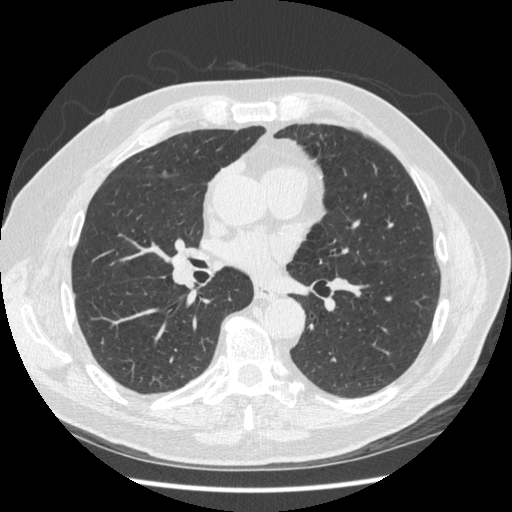
One axial slice (229 of 477, counting up from the lowest) of a chest CT acquired at 120 kVp with the STANDARD kernel; the image is 360 mm wide and the slice is 1.25 mm thick.
Pulmonary nodule outlined by two of the four readers, one of them on this slice; box left=149, top=166, right=153, bottom=169 (the one reader's outline on this slice); longest diameter on this slice 3.1 mm. The readers' ratings, as ranges where they differ, for the whole nodule: texture 5/5 (solid) from both readers; margin from 4/5 to 5/5 (circumscribed) across the two readers; sphericity from 2/5 to 5/5 (round) across the two readers; calcification absent, both readers agreeing; internal structure soft tissue from both readers; subtlety 3/5 from both readers; malignancy likelihood from 2/5 to 3/5 across the two readers. Scale key (1–5): texture non-solid→solid, margin indistinct→circumscribed, sphericity linear→round, subtlety extremely subtle→obvious, malignancy likelihood highly unlikely→highly suspicious of cancer. Box edges are in pixels from the top-left corner of the image.